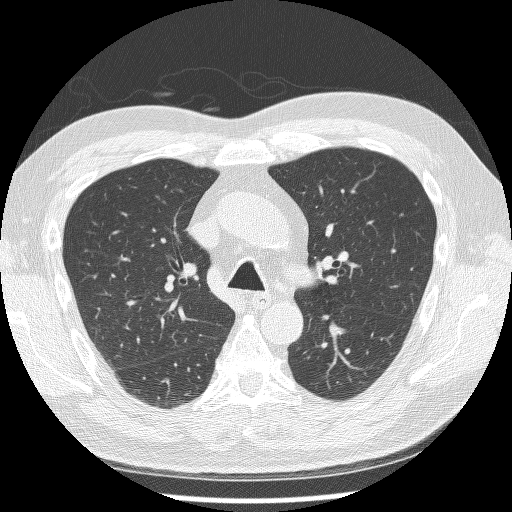
Chest CT, axial plane, 120 kVp, kernel BONE. Slice 168/244 from the bottom of the scan; thickness 1.25 mm; image width 345 mm.
The readers outlined no nodule of 3 mm or more on this slice.